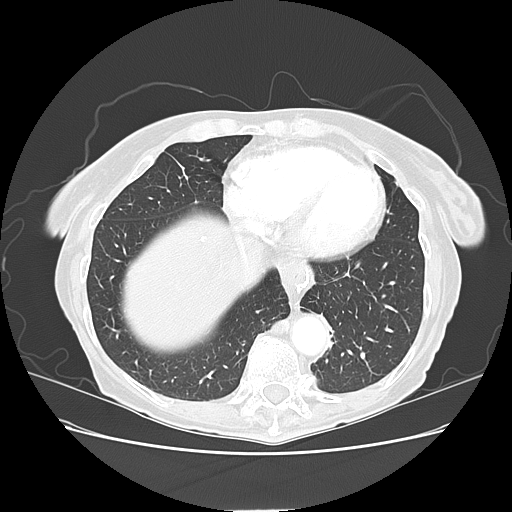
Axial chest CT slice 54 of 133 (counted from the lowest slice); 2.50 mm thick, image width 360 mm. Pulmonary nodule, outlined by one of the four readers. Box on this slice left=200, top=236, right=207, bottom=241, that reader's outline on this slice; longest diameter on this slice 5.4 mm. That reader's ratings, for the whole nodule: texture 5/5 (solid); margin 5/5 (circumscribed); sphericity 3/5 (ovoid); calcification solid calcification; internal structure soft tissue; subtlety 4/5; malignancy likelihood 1/5. Scale key (1–5): texture non-solid→solid, margin indistinct→circumscribed, sphericity linear→round, subtlety extremely subtle→obvious, malignancy likelihood highly unlikely→highly suspicious of cancer. Box edges are in pixels from the top-left corner of the image.
Scan settings: 120 kVp, LUNG reconstruction kernel.